One axial slice (211 of 557, counting up from the lowest) of a chest CT acquired at 120 kVp with the STANDARD kernel; the image is 360 mm wide and the slice is 1.25 mm thick.
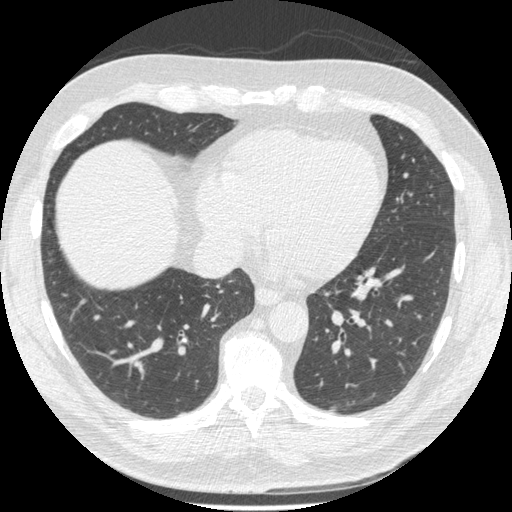
Two pulmonary nodules are outlined on this slice; from the image's left to its right: (1) Pulmonary nodule, outlined by all four readers. Box on this slice left=182, top=338, right=188, bottom=344, the union of the readers' outlines on this slice; longest diameter on this slice 3.1–5.5 mm across the four outlines. Ratings across the readers, for the whole nodule: texture 5/5 (solid) from all four readers; margin 5/5 (circumscribed) from all four readers; sphericity from 3/5 (ovoid) to 5/5 (round) across the four readers; calcification: solid calcification (three), absent (one); internal structure soft tissue, all four readers agreeing; subtlety rated between 3 and 5 out of 5 by the four readers; malignancy likelihood from 1/5 to 2/5 across the four readers. (2) Pulmonary nodule, outlined by two of the four readers, one of them on this slice. Box on this slice left=329, top=407, right=337, bottom=412, the one reader's outline on this slice; longest diameter on this slice 5.8 mm. Ratings across the readers, for the whole nodule: texture 5/5 (solid) from both readers; margin 3/5, both readers agreeing; sphericity 3/5 (ovoid), both readers agreeing; calcification absent, both readers agreeing; internal structure soft tissue from both readers; subtlety 3/5 from both readers; malignancy likelihood from 1/5 to 3/5 across the two readers. Scale key (1–5): texture non-solid→solid, margin indistinct→circumscribed, sphericity linear→round, subtlety extremely subtle→obvious, malignancy likelihood highly unlikely→highly suspicious of cancer. Box edges are in pixels from the top-left corner of the image.